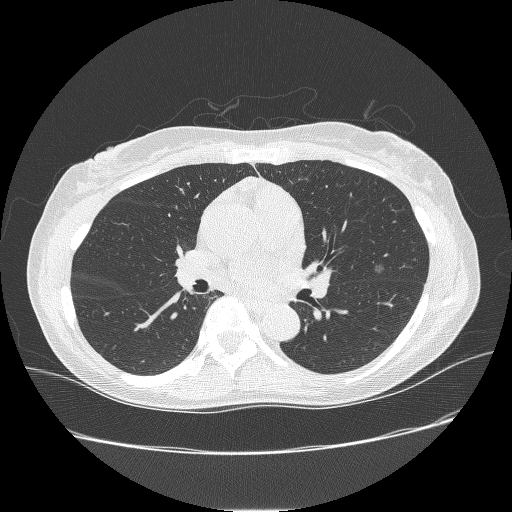
This is axial slice 143 of 238 (slice 1 is the lowest) of a chest CT; the image is 360 mm wide and the slice is 1.25 mm thick. Pulmonary nodule outlined by three of the four readers; box left=373, top=264, right=385, bottom=274 (the union of the readers' outlines on this slice); the three outlines give a longest diameter on this slice between 7.6 and 8.6 mm. The readers' ratings, as ranges where they differ, for the whole nodule: texture from 1/5 (non-solid) to 2/5 across the three readers; margin from 1/5 (indistinct) to 2/5 across the three readers; sphericity from 4/5 to 5/5 (round) across the three readers; calcification absent from all three readers; internal structure soft tissue, all three readers agreeing; subtlety from 3/5 to 4/5 across the three readers; malignancy likelihood rated between 3 and 4 out of 5 by the three readers. Scale key (1–5): texture non-solid→solid, margin indistinct→circumscribed, sphericity linear→round, subtlety extremely subtle→obvious, malignancy likelihood highly unlikely→highly suspicious of cancer. Box edges are in pixels from the top-left corner of the image.
Acquired at 120 kVp and reconstructed with the BONE kernel.